Axial chest CT slice 155 of 257 (counted from the lowest slice); tube voltage 120 kVp, convolution kernel STANDARD; slices 1.25 mm thick, image width 436 mm.
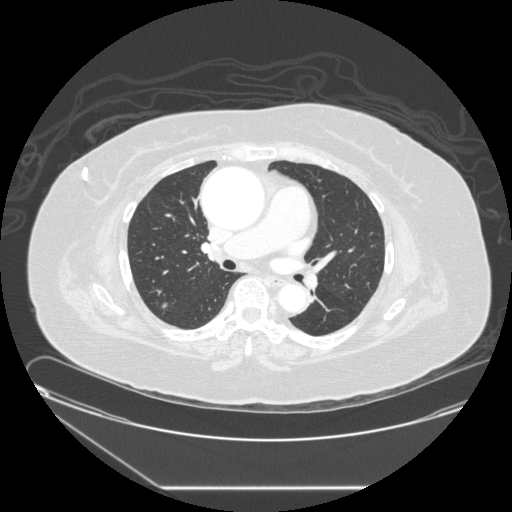
Pulmonary nodule, outlined by one of the four readers. Box on this slice left=161, top=304, right=167, bottom=309, that reader's outline on this slice; longest diameter on this slice 6.1 mm. Ratings by that reader, for the whole nodule: texture 5/5 (solid); margin 5/5 (circumscribed); sphericity 4/5; calcification absent; internal structure soft tissue; subtlety 2/5; malignancy likelihood 3/5. Scale key (1–5): texture non-solid→solid, margin indistinct→circumscribed, sphericity linear→round, subtlety extremely subtle→obvious, malignancy likelihood highly unlikely→highly suspicious of cancer. Box edges are in pixels from the top-left corner of the image.